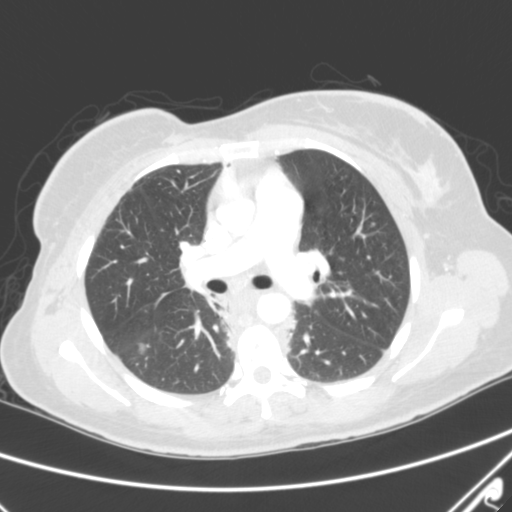
Axial chest CT slice 162 of 263 (counted from the lowest slice); tube voltage 120 kVp, convolution kernel B; slices 2.00 mm thick, image width 340 mm.
Pulmonary nodule at left=139, top=344, right=146, bottom=354 (box = the union of the readers' outlines on this slice), outlined two times (the source holds three more outlines, not used); the two outlines give a longest diameter on this slice between 6.9 and 7.4 mm. Ratings across the readers, for the whole nodule: texture from 1/5 (non-solid) to 3/5 (part-solid) across the two readers; margin from 2/5 to 3/5 across the two readers; sphericity from 3/5 (ovoid) to 4/5 across the two readers; calcification absent, both readers agreeing; internal structure soft tissue, both readers agreeing; subtlety 3/5 from both readers; malignancy likelihood rated between 2 and 4 out of 5 by the two readers. Scale key (1–5): texture non-solid→solid, margin indistinct→circumscribed, sphericity linear→round, subtlety extremely subtle→obvious, malignancy likelihood highly unlikely→highly suspicious of cancer. Box edges are in pixels from the top-left corner of the image.